Chest CT, axial plane, 120 kVp, kernel BONE. Slice 88/241 from the bottom of the scan; thickness 1.25 mm; image width 312 mm.
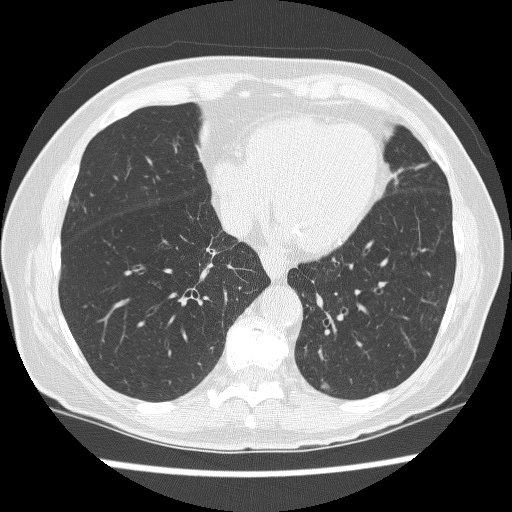
Pulmonary nodule outlined by three of the four readers; box left=320, top=381, right=330, bottom=389 (the union of the readers' outlines on this slice); the three outlines give a longest diameter on this slice between 5.0 and 6.6 mm. The readers' ratings, as ranges where they differ, for the whole nodule: texture from 4/5 to 5/5 (solid) across the three readers; margin from 2/5 to 5/5 (circumscribed) across the three readers; sphericity from 3/5 (ovoid) to 4/5 across the three readers; calcification absent, all three readers agreeing; internal structure soft tissue, all three readers agreeing; subtlety rated between 4 and 5 out of 5 by the three readers; malignancy likelihood rated between 2 and 4 out of 5 by the three readers. Scale key (1–5): texture non-solid→solid, margin indistinct→circumscribed, sphericity linear→round, subtlety extremely subtle→obvious, malignancy likelihood highly unlikely→highly suspicious of cancer. Box edges are in pixels from the top-left corner of the image.